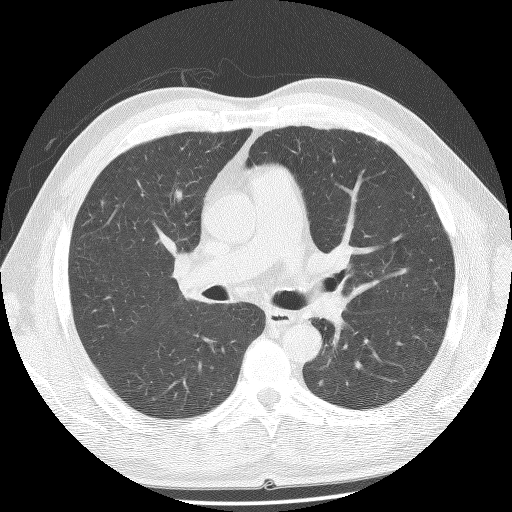
Axial chest CT slice 83 of 132 (counted from the lowest slice); tube voltage 140 kVp, convolution kernel BONE; slices 2.50 mm thick, image width 360 mm.
Pulmonary nodule at left=319, top=380, right=325, bottom=387 (box = that reader's outline on this slice), outlined by one of the four readers; longest diameter on this slice 5.4 mm. Ratings by that reader, for the whole nodule: texture 3/5 (part-solid); margin 2/5; sphericity 2/5; calcification absent; internal structure soft tissue; subtlety 4/5; malignancy likelihood 3/5. Scale key (1–5): texture non-solid→solid, margin indistinct→circumscribed, sphericity linear→round, subtlety extremely subtle→obvious, malignancy likelihood highly unlikely→highly suspicious of cancer. Box edges are in pixels from the top-left corner of the image.